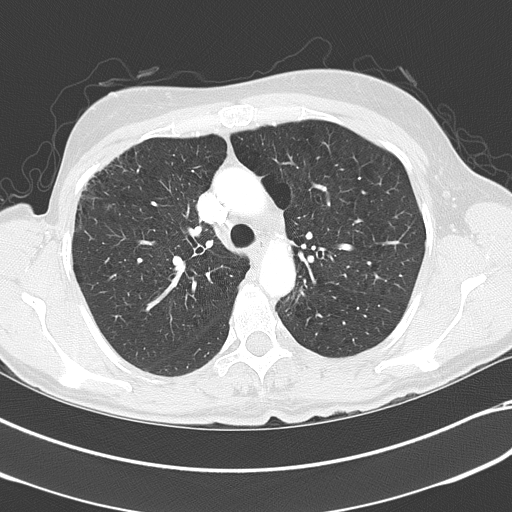
Axial slice 255 of 351 of a chest CT (slice 1 is the lowest), reconstructed with the B70f kernel at 120 kVp; 2.00 mm slice thickness and 329 mm image width.
Pulmonary nodule at left=107, top=204, right=112, bottom=210 (box = the one reader's outline on this slice), outlined by all four readers, one of them on this slice; longest diameter on this slice 4.3 mm. Ratings, by the readers' most common answer with dissent counted, for the whole nodule: most readers (three of four) put texture at 5/5 (solid), others 1/5 (non-solid) (one); margin 5/5 (circumscribed) from all four readers; sphericity split among the readers: 3/5 (ovoid) (two), 4/5 (two); calcification absent, all four readers agreeing; internal structure soft tissue from all four readers; subtlety 5/5, all four readers agreeing; malignancy likelihood 3/5 by three of four readers; the rest gave 4/5 (one). Scale key (1–5): texture non-solid→solid, margin indistinct→circumscribed, sphericity linear→round, subtlety extremely subtle→obvious, malignancy likelihood highly unlikely→highly suspicious of cancer. Box edges are in pixels from the top-left corner of the image.